Axial slice 106 of 147 of a chest CT (slice 1 is the lowest), reconstructed with the LUNG kernel at 120 kVp; 2.50 mm slice thickness and 380 mm image width.
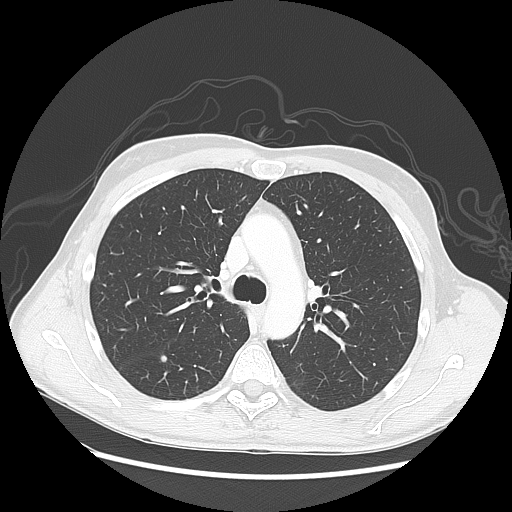
Pulmonary nodule outlined by three of the four readers; box left=160, top=355, right=167, bottom=362 (the union of the readers' outlines on this slice); longest diameter on this slice 5.4–5.8 mm across the three outlines. Ratings across the readers, for the whole nodule: texture 5/5 (solid) from all three readers; margin from 4/5 to 5/5 (circumscribed) across the three readers; sphericity from 3/5 (ovoid) to 4/5 across the three readers; calcification absent from all three readers; internal structure soft tissue, all three readers agreeing; subtlety from 2/5 to 5/5 across the three readers; malignancy likelihood 3/5 from all three readers. Scale key (1–5): texture non-solid→solid, margin indistinct→circumscribed, sphericity linear→round, subtlety extremely subtle→obvious, malignancy likelihood highly unlikely→highly suspicious of cancer. Box edges are in pixels from the top-left corner of the image.